Axial slice 127 of 291 of a chest CT (slice 1 is the lowest), reconstructed with the BONE kernel at 120 kVp; 1.25 mm slice thickness and 420 mm image width.
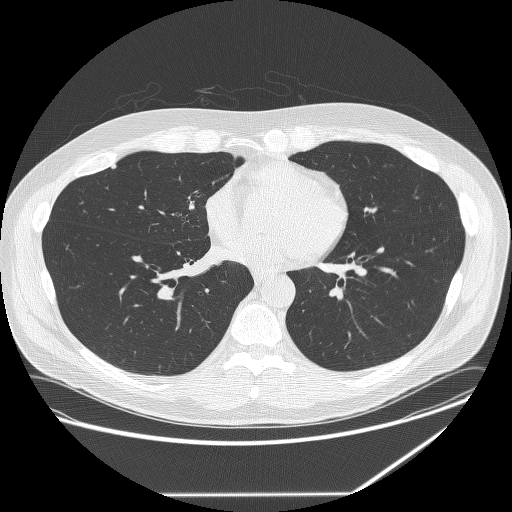
Pulmonary nodule at left=111, top=163, right=116, bottom=169 (box = the union of the readers' outlines on this slice), outlined by all four readers; median longest diameter on this slice 5.0 mm (readers' outlines 4.4–5.9 mm). Median ratings and the readers' spread, for the whole nodule: texture 5/5 (solid), all four readers agreeing; median margin 5/5 (circumscribed) (readers ranged 4/5 to 5/5 (circumscribed)); sphericity 4/5 at the median of four readers, spread 3/5 (ovoid) to 5/5 (round); calcification absent from all four readers; internal structure soft tissue from all four readers; subtlety 2.5/5 at the median of four readers, spread 2–4; median malignancy likelihood 2/5 (readers ranged 1–3). Scale key (1–5): texture non-solid→solid, margin indistinct→circumscribed, sphericity linear→round, subtlety extremely subtle→obvious, malignancy likelihood highly unlikely→highly suspicious of cancer. Box edges are in pixels from the top-left corner of the image.